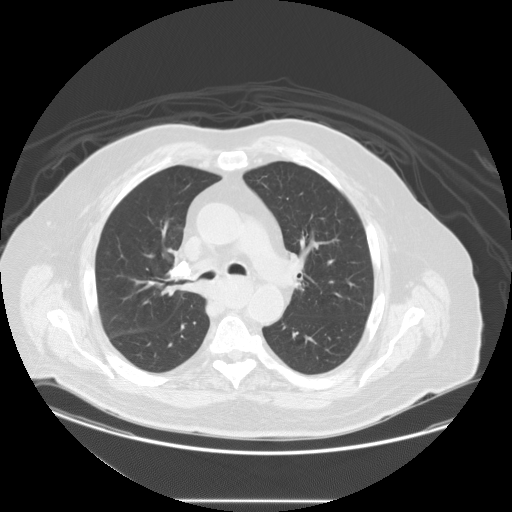
Chest CT, axial plane, 120 kVp, kernel STANDARD. Slice 91/133 from the bottom of the scan; thickness 2.50 mm; image width 440 mm.
Pulmonary nodule, outlined by all four readers, three of them on this slice. Box on this slice left=327, top=259, right=335, bottom=266, the union of the readers' outlines on this slice; the three outlines give a longest diameter on this slice between 4.3 and 8.1 mm. Ratings across the readers, for the whole nodule: texture 5/5 (solid), all four readers agreeing; margin 5/5 (circumscribed) from all four readers; sphericity from 4/5 to 5/5 (round) across the four readers; calcification absent, all four readers agreeing; internal structure soft tissue from all four readers; subtlety from 1/5 to 4/5 across the four readers; malignancy likelihood from 2/5 to 3/5 across the four readers. Scale key (1–5): texture non-solid→solid, margin indistinct→circumscribed, sphericity linear→round, subtlety extremely subtle→obvious, malignancy likelihood highly unlikely→highly suspicious of cancer. Box edges are in pixels from the top-left corner of the image.